Axial slice 106 of 241 of a chest CT (slice 1 is the lowest), reconstructed with the BONE kernel at 120 kVp; 1.25 mm slice thickness and 360 mm image width.
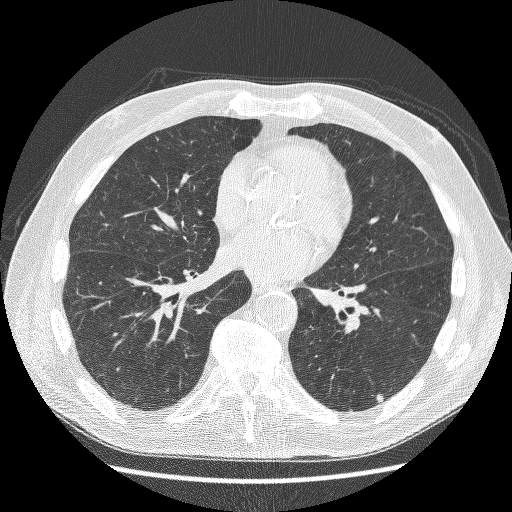
Pulmonary nodule outlined by all four readers; box left=376, top=394, right=385, bottom=403 (the union of the readers' outlines on this slice); median longest diameter on this slice 6.3 mm (readers' outlines 5.1–7.2 mm). Ratings, median across the readers with their spread, for the whole nodule: texture 5/5 (solid) from all four readers; median margin 5/5 (circumscribed) (readers ranged 4/5 to 5/5 (circumscribed)); median sphericity 4/5 (readers ranged 3/5 (ovoid) to 5/5 (round)); calcification: absent (three), solid calcification (one); internal structure soft tissue, all four readers agreeing; subtlety 4/5 at the median of four readers, spread 4–5; median malignancy likelihood 3/5 (readers ranged 1–4). Scale key (1–5): texture non-solid→solid, margin indistinct→circumscribed, sphericity linear→round, subtlety extremely subtle→obvious, malignancy likelihood highly unlikely→highly suspicious of cancer. Box edges are in pixels from the top-left corner of the image.